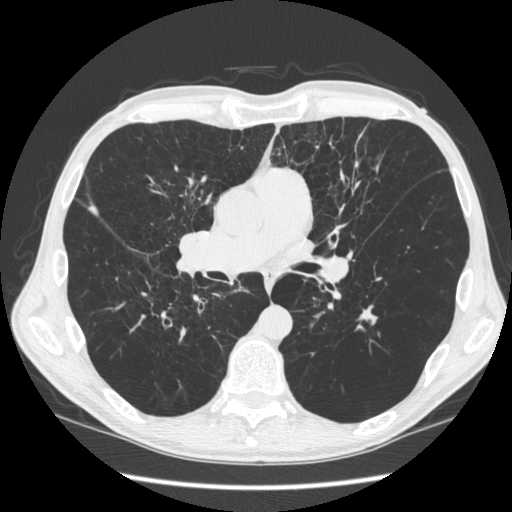
Chest CT, axial plane, 120 kVp, kernel STANDARD. Slice 322/583 from the bottom of the scan; thickness 1.25 mm; image width 360 mm.
Pulmonary nodule at left=358, top=305, right=377, bottom=325 (box = the union of the readers' outlines on this slice), outlined by two of the four readers; longest diameter on this slice 13.4–14.9 mm across the two outlines. The readers' ratings, as ranges where they differ, for the whole nodule: texture 5/5 (solid) from both readers; margin from 1/5 (indistinct) to 4/5 across the two readers; sphericity from 1/5 (linear) to 2/5 across the two readers; calcification absent from both readers; internal structure soft tissue, both readers agreeing; subtlety 5/5, both readers agreeing; malignancy likelihood rated between 2 and 3 out of 5 by the two readers. Scale key (1–5): texture non-solid→solid, margin indistinct→circumscribed, sphericity linear→round, subtlety extremely subtle→obvious, malignancy likelihood highly unlikely→highly suspicious of cancer. Box edges are in pixels from the top-left corner of the image.